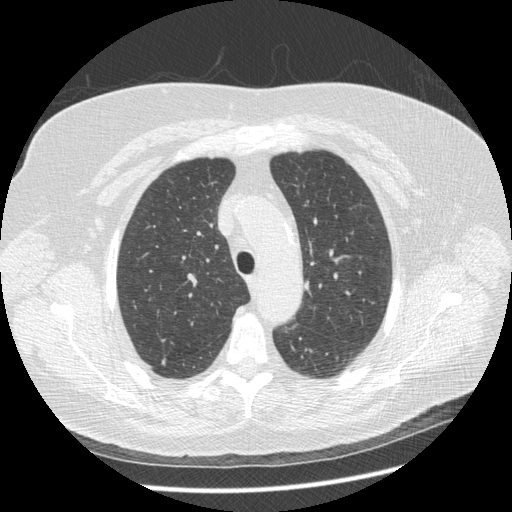
Axial slice 292 of 413 of a chest CT (slice 1 is the lowest), reconstructed with the STANDARD kernel at 120 kVp; 1.25 mm slice thickness and 360 mm image width.
Pulmonary nodule outlined by two of the four readers; box left=160, top=358, right=166, bottom=366 (the union of the readers' outlines on this slice); the two outlines give a longest diameter on this slice between 5.8 and 7.0 mm. The readers' ratings, as ranges where they differ, for the whole nodule: texture 5/5 (solid) from both readers; margin from 3/5 to 4/5 across the two readers; sphericity from 2/5 to 3/5 (ovoid) across the two readers; calcification absent from both readers; internal structure soft tissue from both readers; subtlety from 3/5 to 4/5 across the two readers; malignancy likelihood from 3/5 to 5/5 across the two readers. Scale key (1–5): texture non-solid→solid, margin indistinct→circumscribed, sphericity linear→round, subtlety extremely subtle→obvious, malignancy likelihood highly unlikely→highly suspicious of cancer. Box edges are in pixels from the top-left corner of the image.